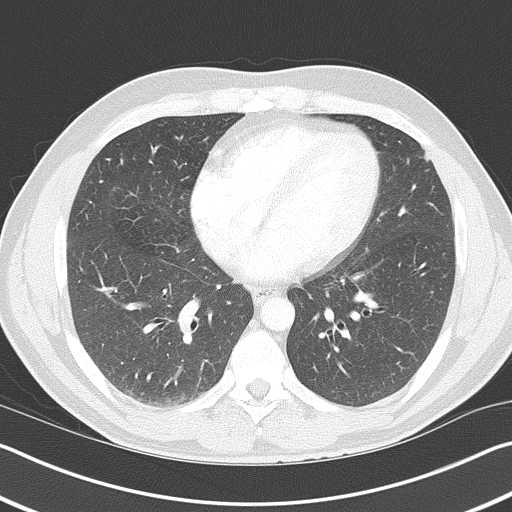
Chest CT, axial plane, 120 kVp, kernel B70f. Slice 196/368 from the bottom of the scan; thickness 2.00 mm; image width 338 mm.
Pulmonary nodule, outlined by one of the four readers. Box on this slice left=424, top=152, right=430, bottom=163, that reader's outline on this slice; longest diameter on this slice 7.5 mm. Ratings by that reader, for the whole nodule: texture 1/5 (non-solid); margin 2/5; sphericity 5/5 (round); calcification absent; internal structure soft tissue; subtlety 1/5; malignancy likelihood 2/5. Scale key (1–5): texture non-solid→solid, margin indistinct→circumscribed, sphericity linear→round, subtlety extremely subtle→obvious, malignancy likelihood highly unlikely→highly suspicious of cancer. Box edges are in pixels from the top-left corner of the image.